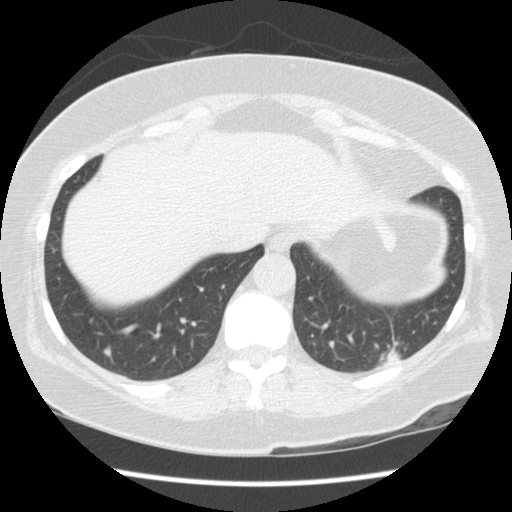
One axial slice (36 of 154, counting up from the lowest) of a chest CT acquired at 120 kVp with the STANDARD kernel; the image is 330 mm wide and the slice is 2.50 mm thick.
Pulmonary nodule outlined by one of the four readers; box left=376, top=349, right=400, bottom=368 (that reader's outline on this slice); longest diameter on this slice 17.6 mm. Ratings by that reader, for the whole nodule: texture 3/5 (part-solid); margin 3/5; sphericity 4/5; calcification absent; internal structure soft tissue; subtlety 4/5; malignancy likelihood 1/5. Scale key (1–5): texture non-solid→solid, margin indistinct→circumscribed, sphericity linear→round, subtlety extremely subtle→obvious, malignancy likelihood highly unlikely→highly suspicious of cancer. Box edges are in pixels from the top-left corner of the image.